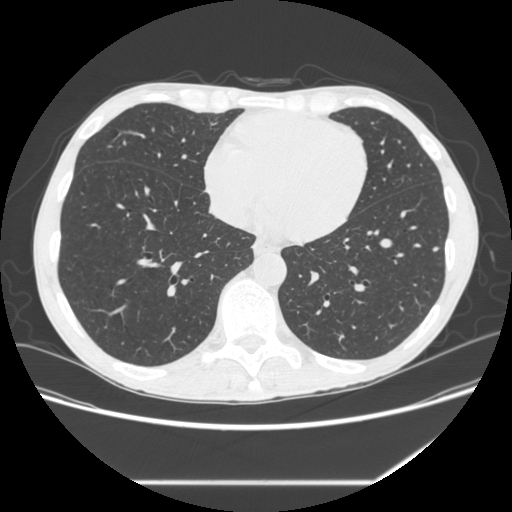
Axial chest CT slice 107 of 301 (counted from the lowest slice); tube voltage 120 kVp, convolution kernel STANDARD; slices 1.25 mm thick, image width 385 mm.
Pulmonary nodule outlined by all four readers; box left=432, top=246, right=439, bottom=252 (the union of the readers' outlines on this slice); median longest diameter on this slice 5.6 mm (readers' outlines 4.4–5.9 mm). Ratings, median across the readers with their spread, for the whole nodule: median texture 5/5 (solid) (readers ranged 4/5 to 5/5 (solid)); median margin 4.5/5 (readers ranged 4/5 to 5/5 (circumscribed)); median sphericity 3.5/5 (readers ranged 3/5 (ovoid) to 4/5); calcification absent from all four readers; internal structure soft tissue from all four readers; subtlety 4/5 at the median of four readers, spread 2–4; malignancy likelihood 2/5, all four readers agreeing. Scale key (1–5): texture non-solid→solid, margin indistinct→circumscribed, sphericity linear→round, subtlety extremely subtle→obvious, malignancy likelihood highly unlikely→highly suspicious of cancer. Box edges are in pixels from the top-left corner of the image.